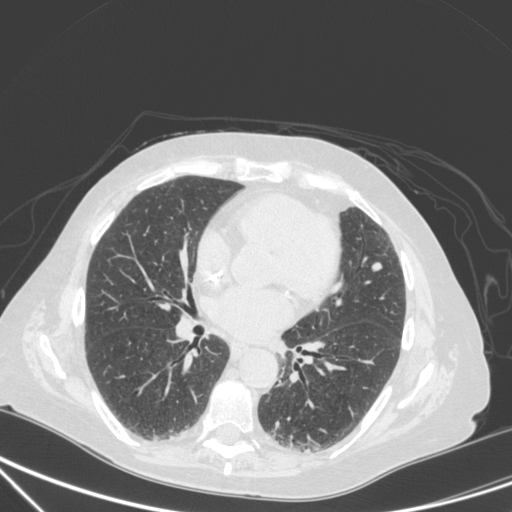
Axial chest CT slice 156 of 350 (counted from the lowest slice); tube voltage 120 kVp, convolution kernel C; slices 1.50 mm thick, image width 371 mm.
Pulmonary nodule outlined by all four readers; box left=370, top=262, right=382, bottom=272 (the union of the readers' outlines on this slice); longest diameter on this slice 8.2 mm on average over the four outlines (7.5–9.2 mm). The readers' prevailing ratings and who disagreed, for the whole nodule: texture 5/5 (solid) by three of four readers; the rest gave 4/5 (one); most readers (three of four) put margin at 4/5, others 5/5 (circumscribed) (one); sphericity split among the readers: 3/5 (ovoid) (two), 4/5 (two); calcification absent from all four readers; internal structure soft tissue from all four readers; subtlety 5/5 from all four readers; malignancy likelihood 2/5 by two of four readers; the rest gave 4/5 (one), 5/5 (one). Scale key (1–5): texture non-solid→solid, margin indistinct→circumscribed, sphericity linear→round, subtlety extremely subtle→obvious, malignancy likelihood highly unlikely→highly suspicious of cancer. Box edges are in pixels from the top-left corner of the image.